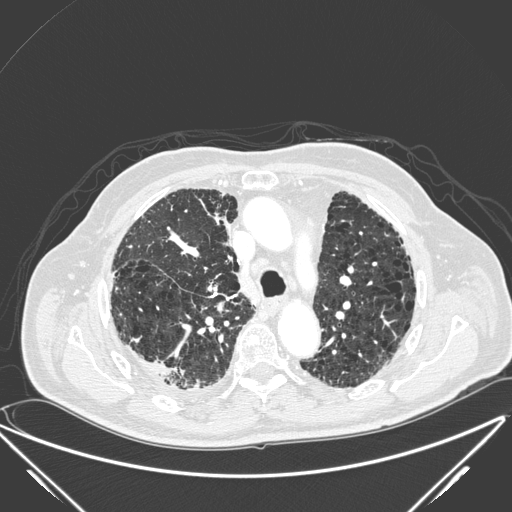
Axial chest CT slice 158 of 278 (counted from the lowest slice); tube voltage 120 kVp, convolution kernel D; slices 1.00 mm thick, image width 416 mm.
Pulmonary nodule, outlined by all four readers, two of them on this slice. Box on this slice left=152, top=359, right=184, bottom=381, the union of the readers' outlines on this slice; the two outlines give a longest diameter on this slice between 20.9 and 26.2 mm. Ratings across the readers, for the whole nodule: texture 5/5 (solid), all four readers agreeing; margin from 1/5 (indistinct) to 5/5 (circumscribed) across the four readers; sphericity from 2/5 to 5/5 (round) across the four readers; calcification absent, all four readers agreeing; internal structure soft tissue, all four readers agreeing; subtlety rated between 4 and 5 out of 5 by the four readers; malignancy likelihood 3–5/5 (the readers disagree). Scale key (1–5): texture non-solid→solid, margin indistinct→circumscribed, sphericity linear→round, subtlety extremely subtle→obvious, malignancy likelihood highly unlikely→highly suspicious of cancer. Box edges are in pixels from the top-left corner of the image.